Axial chest CT slice 377 of 465 (counted from the lowest slice); tube voltage 120 kVp, convolution kernel STANDARD; slices 1.25 mm thick, image width 300 mm.
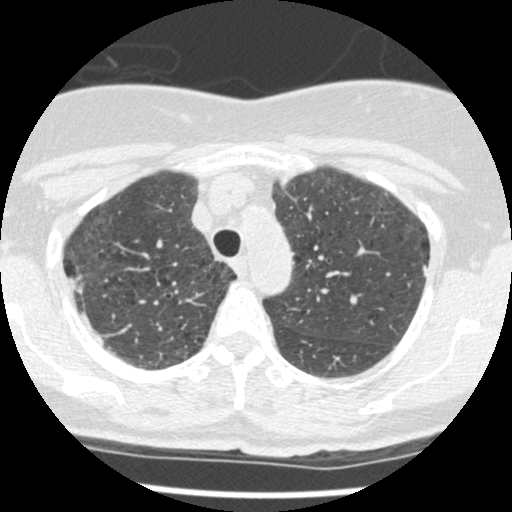
Pulmonary nodule outlined by one of the four readers; box left=75, top=286, right=83, bottom=294 (that reader's outline on this slice); longest diameter on this slice 5.5 mm. That reader's ratings, for the whole nodule: texture 5/5 (solid); margin 4/5; sphericity 4/5; calcification absent; internal structure soft tissue; subtlety 3/5; malignancy likelihood 2/5. Scale key (1–5): texture non-solid→solid, margin indistinct→circumscribed, sphericity linear→round, subtlety extremely subtle→obvious, malignancy likelihood highly unlikely→highly suspicious of cancer. Box edges are in pixels from the top-left corner of the image.